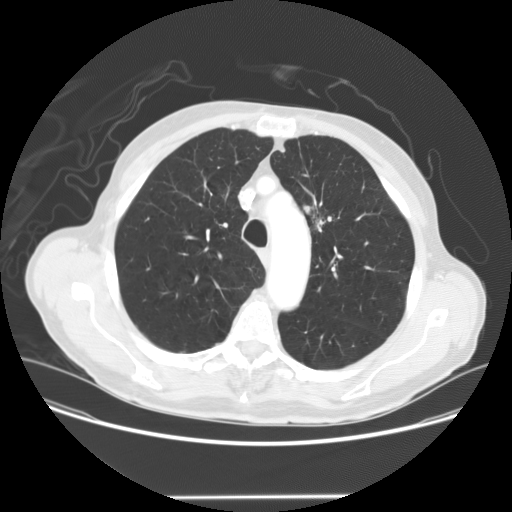
Slice 112/147 of a chest CT, counting up from the lowest; image width 400 mm, slice thickness 2.50 mm. Pulmonary nodule, outlined by all four readers. Box on this slice left=302, top=204, right=328, bottom=232, the union of the readers' outlines on this slice; longest diameter on this slice 15.6 mm on average over the four outlines (6.7–25.6 mm). The readers' prevailing ratings and who disagreed, for the whole nodule: texture split among the readers: 3/5 (part-solid) (two), 5/5 (solid) (two); margin split among the readers: 2/5 (one), 3/5 (one), 4/5 (one), 5/5 (circumscribed) (one); sphericity 3/5 (ovoid), all four readers agreeing; calcification absent from all four readers; internal structure soft tissue, all four readers agreeing; most readers (three of four) put subtlety at 5/5, others 4/5 (one); malignancy likelihood 5/5 by two of four readers; the rest gave 3/5 (one), 4/5 (one). Scale key (1–5): texture non-solid→solid, margin indistinct→circumscribed, sphericity linear→round, subtlety extremely subtle→obvious, malignancy likelihood highly unlikely→highly suspicious of cancer. Box edges are in pixels from the top-left corner of the image.
Acquired at 120 kVp and reconstructed with the STANDARD kernel.